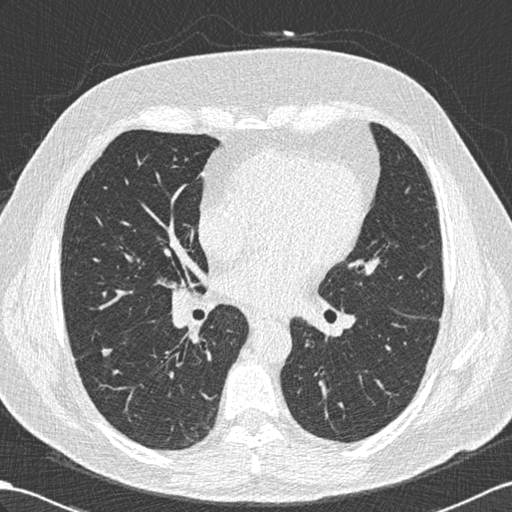
This is axial slice 302 of 636 (slice 1 is the lowest) of a chest CT; the image is 353 mm wide and the slice is 0.60 mm thick. Pulmonary nodule at left=101, top=347, right=113, bottom=358 (box = the union of the readers' outlines on this slice), outlined by all four readers; the four outlines give a longest diameter on this slice between 7.3 and 9.3 mm. The readers' ratings, as ranges where they differ, for the whole nodule: texture from 4/5 to 5/5 (solid) across the four readers; margin from 3/5 to 5/5 (circumscribed) across the four readers; sphericity 3/5 (ovoid) from all four readers; calcification absent from all four readers; internal structure soft tissue, all four readers agreeing; subtlety rated between 3 and 5 out of 5 by the four readers; malignancy likelihood 3/5, all four readers agreeing. Scale key (1–5): texture non-solid→solid, margin indistinct→circumscribed, sphericity linear→round, subtlety extremely subtle→obvious, malignancy likelihood highly unlikely→highly suspicious of cancer. Box edges are in pixels from the top-left corner of the image.
Tube voltage 120 kVp; convolution kernel B30f.